Axial chest CT slice 141 of 429 (counted from the lowest slice); tube voltage 120 kVp, convolution kernel STANDARD; slices 1.25 mm thick, image width 300 mm.
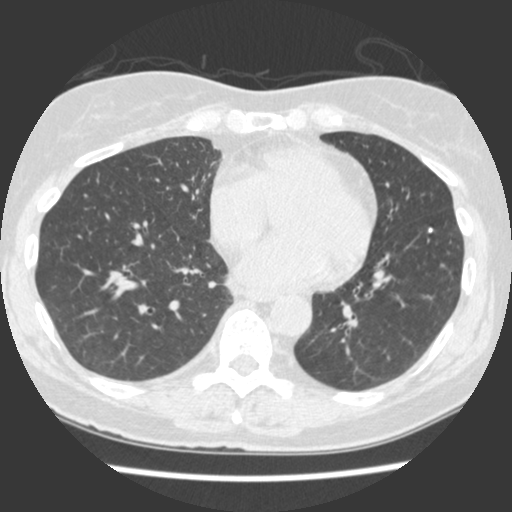
Pulmonary nodule, outlined by all four readers. Box on this slice left=426, top=227, right=433, bottom=233, the union of the readers' outlines on this slice; longest diameter on this slice 2.5–3.9 mm across the four outlines. Ratings across the readers, for the whole nodule: texture 5/5 (solid), all four readers agreeing; margin 5/5 (circumscribed) from all four readers; sphericity from 3/5 (ovoid) to 5/5 (round) across the four readers; calcification solid calcification, all four readers agreeing; internal structure soft tissue from all four readers; subtlety from 4/5 to 5/5 across the four readers; malignancy likelihood 1/5 from all four readers. Scale key (1–5): texture non-solid→solid, margin indistinct→circumscribed, sphericity linear→round, subtlety extremely subtle→obvious, malignancy likelihood highly unlikely→highly suspicious of cancer. Box edges are in pixels from the top-left corner of the image.